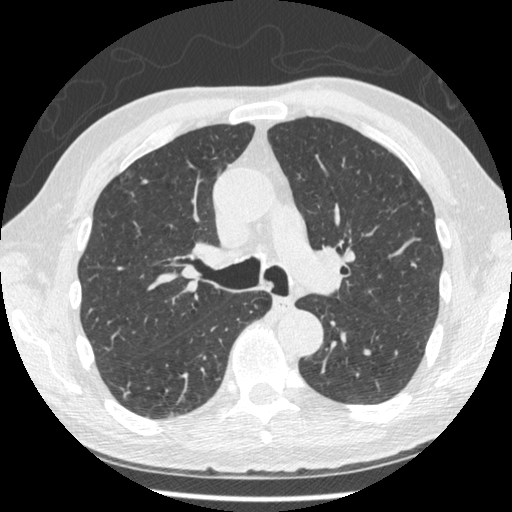
Axial chest CT slice 301 of 481 (counted from the lowest slice); 1.25 mm thick, image width 340 mm. Pulmonary nodule at left=123, top=390, right=129, bottom=399 (box = that reader's outline on this slice), outlined by one of the four readers; longest diameter on this slice 6.3 mm. That reader's ratings, for the whole nodule: texture 5/5 (solid); margin 5/5 (circumscribed); sphericity 3/5 (ovoid); calcification absent; internal structure soft tissue; subtlety 4/5; malignancy likelihood 3/5. Scale key (1–5): texture non-solid→solid, margin indistinct→circumscribed, sphericity linear→round, subtlety extremely subtle→obvious, malignancy likelihood highly unlikely→highly suspicious of cancer. Box edges are in pixels from the top-left corner of the image.
Scan settings: 120 kVp, STANDARD reconstruction kernel.